One axial slice (71 of 127, counting up from the lowest) of a chest CT acquired at 140 kVp with the BONE kernel; the image is 300 mm wide and the slice is 2.50 mm thick.
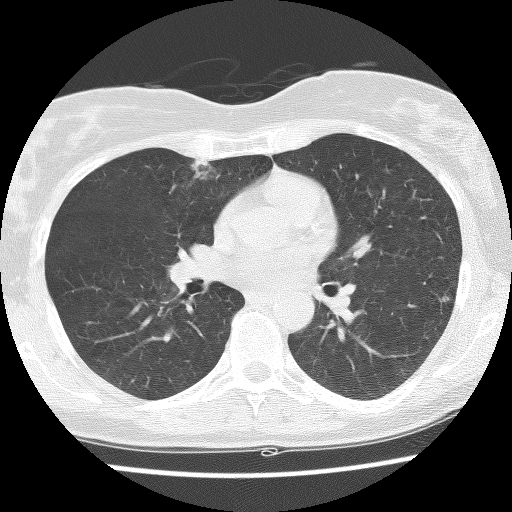
Two pulmonary nodules are outlined on this slice; from the image's left to its right: (1) Pulmonary nodule, outlined by one of the four readers. Box on this slice left=191, top=160, right=219, bottom=179, that reader's outline on this slice; longest diameter on this slice 17.2 mm. That reader's ratings, for the whole nodule: texture 3/5 (part-solid); margin 2/5; sphericity 2/5; calcification absent; internal structure soft tissue; subtlety 4/5; malignancy likelihood 2/5. (2) Pulmonary nodule, outlined by one of the four readers. Box on this slice left=441, top=296, right=449, bottom=302, that reader's outline on this slice; longest diameter on this slice 5.5 mm. That reader's ratings, for the whole nodule: texture 4/5; margin 3/5; sphericity 3/5 (ovoid); calcification absent; internal structure soft tissue; subtlety 2/5; malignancy likelihood 2/5. Scale key (1–5): texture non-solid→solid, margin indistinct→circumscribed, sphericity linear→round, subtlety extremely subtle→obvious, malignancy likelihood highly unlikely→highly suspicious of cancer. Box edges are in pixels from the top-left corner of the image.